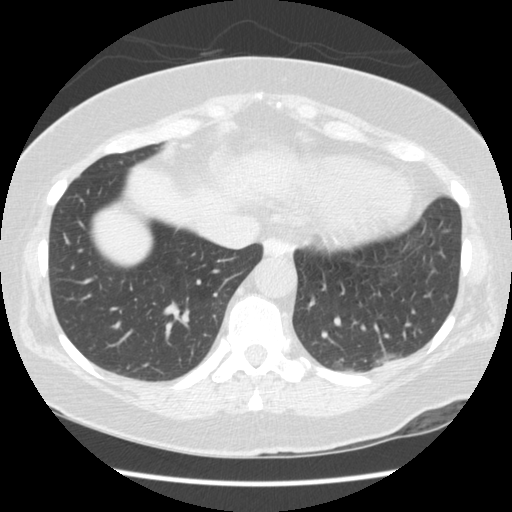
One axial slice (43 of 154, counting up from the lowest) of a chest CT acquired at 120 kVp with the STANDARD kernel; the image is 330 mm wide and the slice is 2.50 mm thick.
Pulmonary nodule at left=377, top=354, right=396, bottom=365 (box = that reader's outline on this slice), outlined by one of the four readers; longest diameter on this slice 12.8 mm. That reader's ratings, for the whole nodule: texture 3/5 (part-solid); margin 3/5; sphericity 4/5; calcification absent; internal structure soft tissue; subtlety 4/5; malignancy likelihood 1/5. Scale key (1–5): texture non-solid→solid, margin indistinct→circumscribed, sphericity linear→round, subtlety extremely subtle→obvious, malignancy likelihood highly unlikely→highly suspicious of cancer. Box edges are in pixels from the top-left corner of the image.